One axial slice (104 of 177, counting up from the lowest) of a chest CT acquired at 120 kVp with the B30f kernel; the image is 380 mm wide and the slice is 2.00 mm thick.
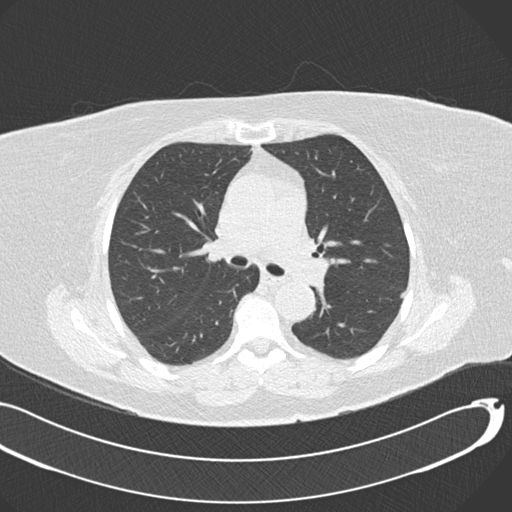
Pulmonary nodule at left=400, top=291, right=405, bottom=299 (box = that reader's outline on this slice), outlined by one of the four readers; longest diameter on this slice 7.0 mm. Ratings by that reader, for the whole nodule: texture 4/5; margin 5/5 (circumscribed); sphericity 3/5 (ovoid); calcification absent; internal structure soft tissue; subtlety 4/5; malignancy likelihood 2/5. Scale key (1–5): texture non-solid→solid, margin indistinct→circumscribed, sphericity linear→round, subtlety extremely subtle→obvious, malignancy likelihood highly unlikely→highly suspicious of cancer. Box edges are in pixels from the top-left corner of the image.